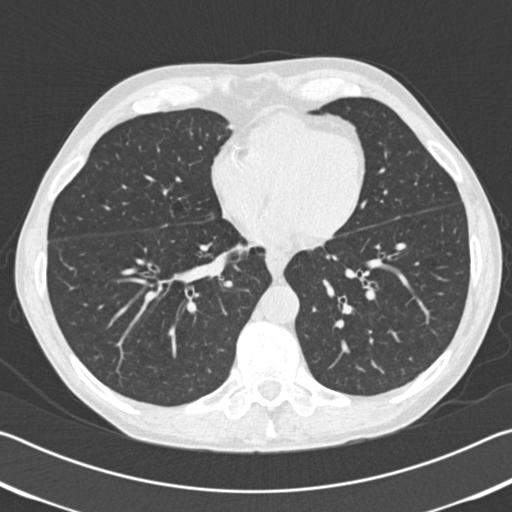
Axial chest CT slice 73 of 192 (counted from the lowest slice); tube voltage 120 kVp, convolution kernel B30f; slices 2.00 mm thick, image width 340 mm.
Pulmonary nodule at left=169, top=197, right=191, bottom=218 (box = that reader's outline on this slice), outlined by one of the four readers; longest diameter on this slice 17.1 mm. Ratings by that reader, for the whole nodule: texture 1/5 (non-solid); margin 2/5; sphericity 4/5; calcification absent; internal structure soft tissue; subtlety 2/5; malignancy likelihood 2/5. Scale key (1–5): texture non-solid→solid, margin indistinct→circumscribed, sphericity linear→round, subtlety extremely subtle→obvious, malignancy likelihood highly unlikely→highly suspicious of cancer. Box edges are in pixels from the top-left corner of the image.